Axial chest CT slice 55 of 133 (counted from the lowest slice); tube voltage 120 kVp, convolution kernel STANDARD; slices 2.50 mm thick, image width 360 mm.
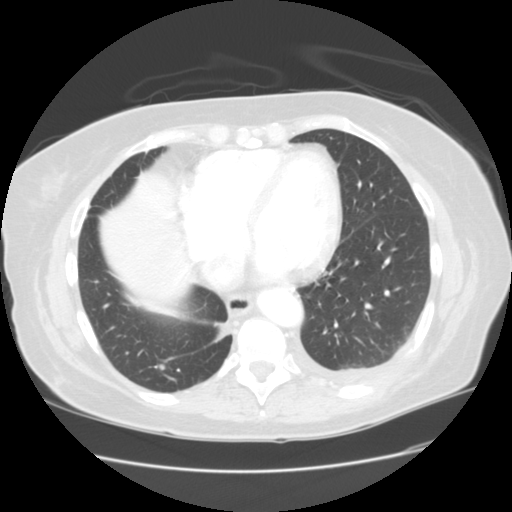
Pulmonary nodule, outlined by one of the four readers. Box on this slice left=158, top=364, right=165, bottom=370, that reader's outline on this slice; longest diameter on this slice 6.0 mm. That reader's ratings, for the whole nodule: texture 5/5 (solid); margin 5/5 (circumscribed); sphericity 4/5; calcification absent; internal structure soft tissue; subtlety 3/5; malignancy likelihood 2/5. Scale key (1–5): texture non-solid→solid, margin indistinct→circumscribed, sphericity linear→round, subtlety extremely subtle→obvious, malignancy likelihood highly unlikely→highly suspicious of cancer. Box edges are in pixels from the top-left corner of the image.